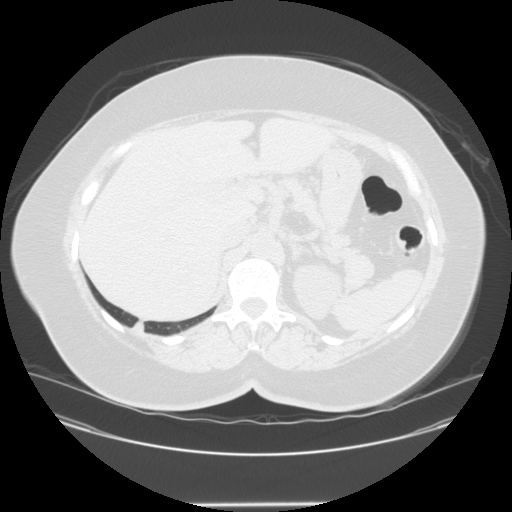
One axial slice (35 of 150, counting up from the lowest) of a chest CT acquired at 120 kVp with the STANDARD kernel; the image is 420 mm wide and the slice is 2.50 mm thick.
Pulmonary nodule outlined by three of the four readers, one of them on this slice; box left=132, top=319, right=142, bottom=328 (the one reader's outline on this slice); longest diameter on this slice 9.2 mm. The readers' ratings, as ranges where they differ, for the whole nodule: texture 5/5 (solid), all three readers agreeing; margin from 2/5 to 4/5 across the three readers; sphericity from 3/5 (ovoid) to 5/5 (round) across the three readers; calcification absent, all three readers agreeing; internal structure soft tissue from all three readers; subtlety 5/5, all three readers agreeing; malignancy likelihood 5/5, all three readers agreeing. Scale key (1–5): texture non-solid→solid, margin indistinct→circumscribed, sphericity linear→round, subtlety extremely subtle→obvious, malignancy likelihood highly unlikely→highly suspicious of cancer. Box edges are in pixels from the top-left corner of the image.